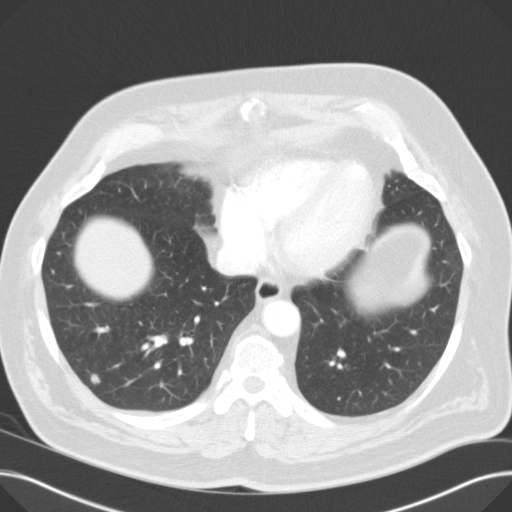
Axial chest CT slice 49 of 125 (counted from the lowest slice); 3.00 mm thick, image width 374 mm. Pulmonary nodule at left=91, top=374, right=101, bottom=385 (box = the union of the readers' outlines on this slice), outlined by three of the four readers; longest diameter on this slice 8.5 mm on average over the three outlines (7.3–10.9 mm). Ratings, by the readers' most common answer with dissent counted, for the whole nodule: texture 5/5 (solid) by two of three readers; the rest gave 4/5 (one); most readers (two of three) put margin at 3/5, others 4/5 (one); most readers (two of three) put sphericity at 3/5 (ovoid), others 4/5 (one); calcification absent, all three readers agreeing; internal structure soft tissue, all three readers agreeing; subtlety 4/5 by two of three readers; the rest gave 5/5 (one); most readers (two of three) put malignancy likelihood at 3/5, others 2/5 (one). Scale key (1–5): texture non-solid→solid, margin indistinct→circumscribed, sphericity linear→round, subtlety extremely subtle→obvious, malignancy likelihood highly unlikely→highly suspicious of cancer. Box edges are in pixels from the top-left corner of the image.
Scan settings: 120 kVp, B31f reconstruction kernel.